Axial chest CT slice 296 of 557 (counted from the lowest slice); tube voltage 120 kVp, convolution kernel STANDARD; slices 1.25 mm thick, image width 360 mm.
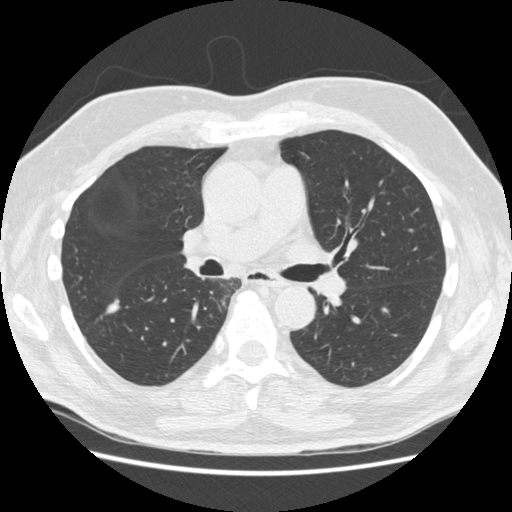
Pulmonary nodule, outlined by all four readers. Box on this slice left=104, top=299, right=121, bottom=315, the union of the readers' outlines on this slice; median longest diameter on this slice 13.7 mm (readers' outlines 12.5–14.5 mm). Median ratings and the readers' spread, for the whole nodule: texture 5/5 (solid) at the median of four readers, spread 4/5 to 5/5 (solid); median margin 3.5/5 (readers ranged 3/5 to 5/5 (circumscribed)); median sphericity 3/5 (ovoid) (readers ranged 2/5 to 3/5 (ovoid)); calcification absent from all four readers; internal structure soft tissue from all four readers; median subtlety 5/5 (readers ranged 4–5); malignancy likelihood 4/5 at the median of four readers, spread 2–5. Scale key (1–5): texture non-solid→solid, margin indistinct→circumscribed, sphericity linear→round, subtlety extremely subtle→obvious, malignancy likelihood highly unlikely→highly suspicious of cancer. Box edges are in pixels from the top-left corner of the image.